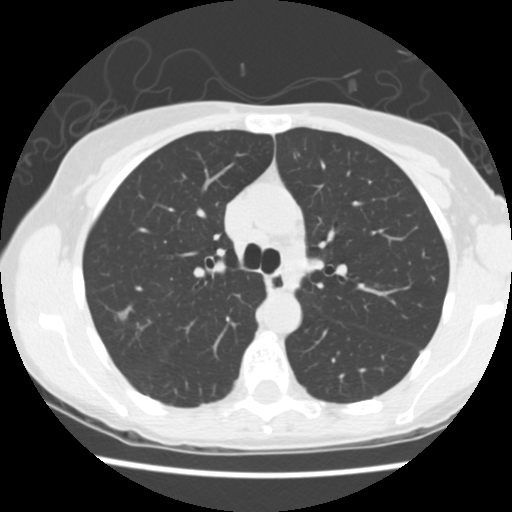
Axial slice 111 of 163 of a chest CT (slice 1 is the lowest), reconstructed with the STANDARD kernel at 120 kVp; 2.50 mm slice thickness and 300 mm image width.
Pulmonary nodule, outlined by one of the four readers. Box on this slice left=118, top=311, right=127, bottom=321, that reader's outline on this slice; longest diameter on this slice 6.3 mm. Ratings by that reader, for the whole nodule: texture 5/5 (solid); margin 5/5 (circumscribed); sphericity 3/5 (ovoid); calcification absent; internal structure soft tissue; subtlety 4/5; malignancy likelihood 2/5. Scale key (1–5): texture non-solid→solid, margin indistinct→circumscribed, sphericity linear→round, subtlety extremely subtle→obvious, malignancy likelihood highly unlikely→highly suspicious of cancer. Box edges are in pixels from the top-left corner of the image.